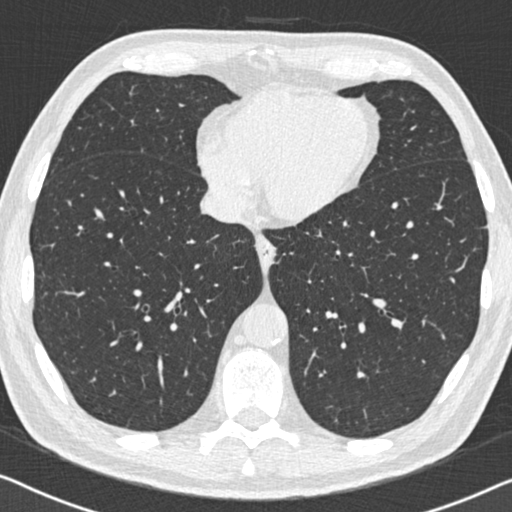
Axial chest CT slice 220 of 558 (counted from the lowest slice); tube voltage 120 kVp, convolution kernel B30f; slices 0.75 mm thick, image width 332 mm.
Pulmonary nodule, outlined by two of the four readers. Box on this slice left=483, top=226, right=486, bottom=229, the union of the readers' outlines on this slice; longest diameter on this slice 1.6 mm on average over the two outlines (0.9–2.3 mm). Ratings, by the readers' most common answer with dissent counted, for the whole nodule: texture split among the readers: 4/5 (one), 5/5 (solid) (one); margin 4/5 from both readers; sphericity split among the readers: 4/5 (one), 5/5 (round) (one); calcification absent, both readers agreeing; internal structure soft tissue from both readers; subtlety split among the readers: 3/5 (one), 5/5 (one); malignancy likelihood split among the readers: 2/5 (one), 3/5 (one). Scale key (1–5): texture non-solid→solid, margin indistinct→circumscribed, sphericity linear→round, subtlety extremely subtle→obvious, malignancy likelihood highly unlikely→highly suspicious of cancer. Box edges are in pixels from the top-left corner of the image.